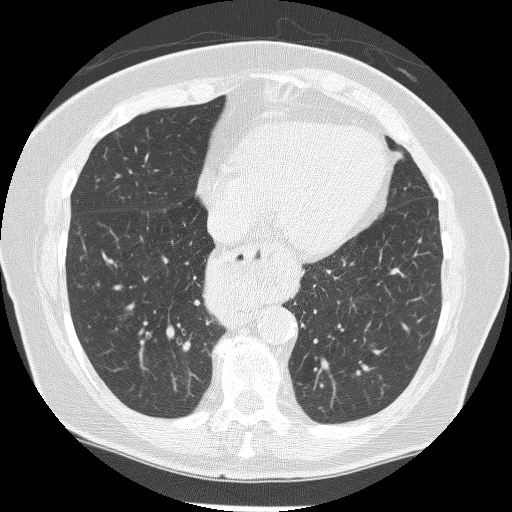
Slice 90/240 of a chest CT, counting up from the lowest; image width 309 mm, slice thickness 1.25 mm. Two pulmonary nodules on this slice, listed from the image's left to its right. (1) Pulmonary nodule at left=114, top=132, right=120, bottom=137 (box = the union of the readers' outlines on this slice), outlined by all four readers, two of them on this slice; median longest diameter on this slice 3.9 mm (readers' outlines 3.9 mm). Median ratings and the readers' spread, for the whole nodule: texture 1.5/5 at the median of four readers, spread 1/5 (non-solid) to 5/5 (solid); margin 2.5/5 at the median of four readers, spread 2/5 to 5/5 (circumscribed); median sphericity 3/5 (ovoid) (readers ranged 2/5 to 3/5 (ovoid)); calcification absent, all four readers agreeing; internal structure soft tissue, all four readers agreeing; subtlety 2.5/5 at the median of four readers, spread 2–3; median malignancy likelihood 2/5 (readers ranged 2–3). (2) Pulmonary nodule at left=390, top=268, right=405, bottom=278 (box = the union of the readers' outlines on this slice), outlined by three of the four readers, two of them on this slice; longest diameter on this slice 8.6 mm on average over the two outlines (7.5–9.8 mm). Ratings, by the readers' most common answer with dissent counted, for the whole nodule: texture 5/5 (solid), all three readers agreeing; margin 5/5 (circumscribed) by two of three readers; the rest gave 4/5 (one); sphericity 2/5 from all three readers; calcification absent, all three readers agreeing; internal structure soft tissue from all three readers; subtlety 4/5 by two of three readers; the rest gave 2/5 (one); most readers (two of three) put malignancy likelihood at 4/5, others 5/5 (one). Scale key (1–5): texture non-solid→solid, margin indistinct→circumscribed, sphericity linear→round, subtlety extremely subtle→obvious, malignancy likelihood highly unlikely→highly suspicious of cancer. Box edges are in pixels from the top-left corner of the image.
Tube voltage 120 kVp; convolution kernel BONE.